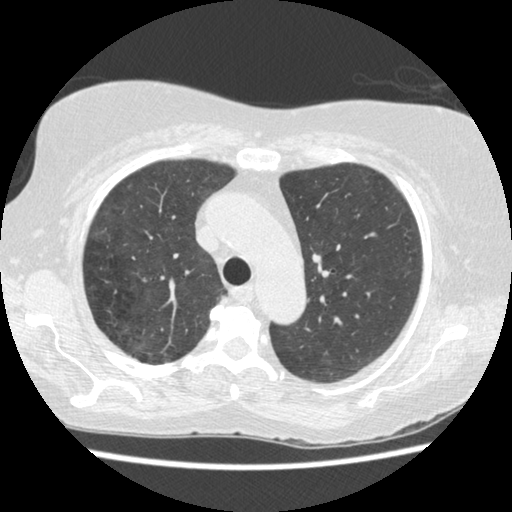
Axial chest CT slice 301 of 413 (counted from the lowest slice); 1.25 mm thick, image width 320 mm. Pulmonary nodule outlined by two of the four readers; box left=311, top=253, right=320, bottom=262 (the union of the readers' outlines on this slice); longest diameter on this slice 6.1 mm on average over the two outlines (5.8–6.4 mm). Ratings, by the readers' most common answer with dissent counted, for the whole nodule: texture 5/5 (solid), both readers agreeing; margin split among the readers: 3/5 (one), 5/5 (circumscribed) (one); sphericity split among the readers: 4/5 (one), 5/5 (round) (one); calcification absent from both readers; internal structure soft tissue, both readers agreeing; subtlety split among the readers: 2/5 (one), 3/5 (one); malignancy likelihood split among the readers: 3/5 (one), 4/5 (one). Scale key (1–5): texture non-solid→solid, margin indistinct→circumscribed, sphericity linear→round, subtlety extremely subtle→obvious, malignancy likelihood highly unlikely→highly suspicious of cancer. Box edges are in pixels from the top-left corner of the image.
Tube voltage 120 kVp; convolution kernel STANDARD.